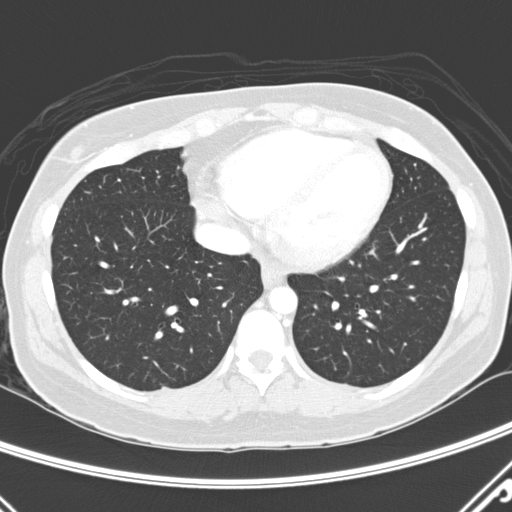
One axial slice (97 of 290, counting up from the lowest) of a chest CT acquired at 120 kVp with the D kernel; the image is 332 mm wide and the slice is 2.00 mm thick.
Pulmonary nodule outlined by one of the four readers; box left=162, top=386, right=168, bottom=389 (that reader's outline on this slice); longest diameter on this slice 4.1 mm. Ratings by that reader, for the whole nodule: texture 5/5 (solid); margin 4/5; sphericity 3/5 (ovoid); calcification absent; internal structure soft tissue; subtlety 5/5; malignancy likelihood 3/5. Scale key (1–5): texture non-solid→solid, margin indistinct→circumscribed, sphericity linear→round, subtlety extremely subtle→obvious, malignancy likelihood highly unlikely→highly suspicious of cancer. Box edges are in pixels from the top-left corner of the image.